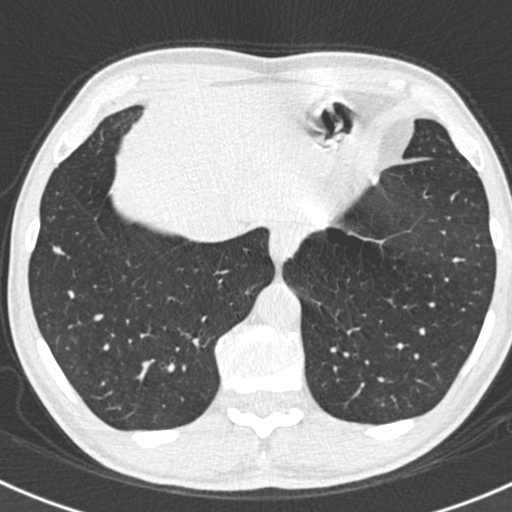
Axial slice 182 of 538 of a chest CT (slice 1 is the lowest), reconstructed with the B30f kernel at 120 kVp; 0.75 mm slice thickness and 310 mm image width.
Pulmonary nodule outlined by two of the four readers; box left=53, top=246, right=65, bottom=255 (the union of the readers' outlines on this slice); longest diameter on this slice 9.1 mm on average over the two outlines (9.1 mm). The readers' prevailing ratings and who disagreed, for the whole nodule: texture 5/5 (solid) from both readers; margin split among the readers: 4/5 (one), 5/5 (circumscribed) (one); sphericity split among the readers: 2/5 (one), 3/5 (ovoid) (one); calcification absent from both readers; internal structure soft tissue, both readers agreeing; subtlety split among the readers: 3/5 (one), 4/5 (one); malignancy likelihood 2/5 from both readers. Scale key (1–5): texture non-solid→solid, margin indistinct→circumscribed, sphericity linear→round, subtlety extremely subtle→obvious, malignancy likelihood highly unlikely→highly suspicious of cancer. Box edges are in pixels from the top-left corner of the image.